One axial slice (134 of 161, counting up from the lowest) of a chest CT acquired at 120 kVp with the BONE kernel; the image is 281 mm wide and the slice is 1.25 mm thick.
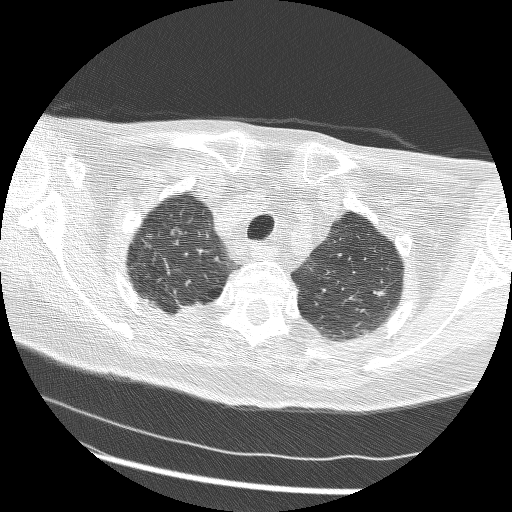
Pulmonary nodule, outlined by one of the four readers. Box on this slice left=377, top=291, right=384, bottom=295, that reader's outline on this slice; longest diameter on this slice 4.2 mm. Ratings by that reader, for the whole nodule: texture 5/5 (solid); margin 4/5; sphericity 3/5 (ovoid); calcification absent; internal structure soft tissue; subtlety 2/5; malignancy likelihood 2/5. Scale key (1–5): texture non-solid→solid, margin indistinct→circumscribed, sphericity linear→round, subtlety extremely subtle→obvious, malignancy likelihood highly unlikely→highly suspicious of cancer. Box edges are in pixels from the top-left corner of the image.